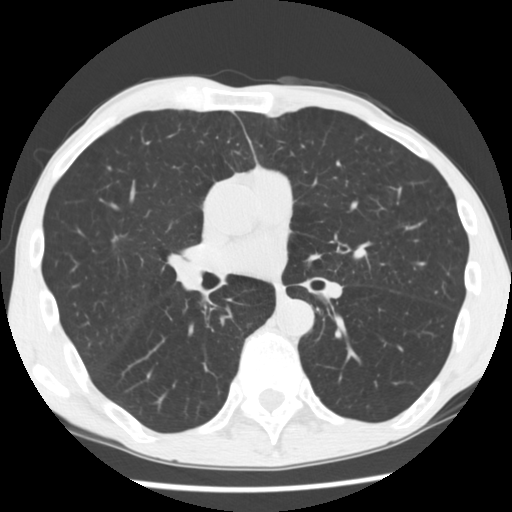
Axial slice 150 of 292 of a chest CT (slice 1 is the lowest), reconstructed with the STANDARD kernel at 120 kVp; 2.50 mm slice thickness and 330 mm image width.
Pulmonary nodule outlined three times (the source holds two more outlines, not used), one of them on this slice; box left=112, top=234, right=126, bottom=247 (the one reader's outline on this slice); longest diameter on this slice 10.9 mm. The readers' prevailing ratings and who disagreed, for the whole nodule: texture 5/5 (solid) from all three readers; margin split among the readers: 2/5 (one), 3/5 (one), 4/5 (one); sphericity split among the readers: 2/5 (one), 3/5 (ovoid) (one), 4/5 (one); calcification absent from all three readers; internal structure soft tissue, all three readers agreeing; most readers (two of three) put subtlety at 4/5, others 5/5 (one); most readers (two of three) put malignancy likelihood at 5/5, others 3/5 (one). Scale key (1–5): texture non-solid→solid, margin indistinct→circumscribed, sphericity linear→round, subtlety extremely subtle→obvious, malignancy likelihood highly unlikely→highly suspicious of cancer. Box edges are in pixels from the top-left corner of the image.